One axial slice (199 of 347, counting up from the lowest) of a chest CT acquired at 120 kVp with the B45f kernel; the image is 320 mm wide and the slice is 1.00 mm thick.
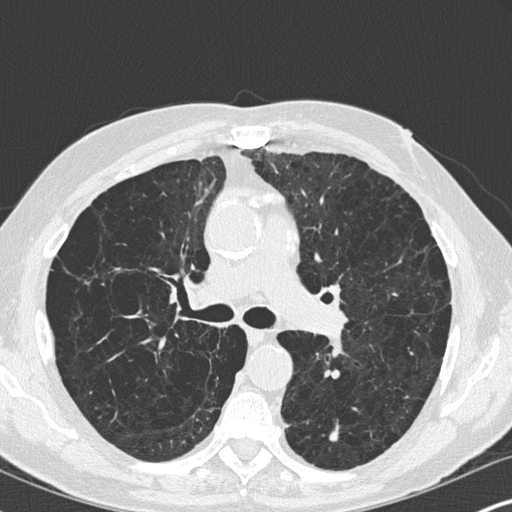
Pulmonary nodule at left=329, top=420, right=340, bottom=442 (box = the union of the readers' outlines on this slice), outlined by all four readers; median longest diameter on this slice 9.5 mm (readers' outlines 8.1–14.3 mm). Ratings, median across the readers with their spread, for the whole nodule: texture 5/5 (solid) at the median of four readers, spread 4/5 to 5/5 (solid); margin 3.5/5 at the median of four readers, spread 2/5 to 5/5 (circumscribed); sphericity 3/5 (ovoid) at the median of four readers, spread 2/5 to 4/5; calcification absent from all four readers; internal structure soft tissue, all four readers agreeing; median subtlety 4/5 (readers ranged 4–5); median malignancy likelihood 3.5/5 (readers ranged 3–4). Scale key (1–5): texture non-solid→solid, margin indistinct→circumscribed, sphericity linear→round, subtlety extremely subtle→obvious, malignancy likelihood highly unlikely→highly suspicious of cancer. Box edges are in pixels from the top-left corner of the image.